One axial slice (88 of 351, counting up from the lowest) of a chest CT acquired at 120 kVp with the B70f kernel; the image is 329 mm wide and the slice is 2.00 mm thick.
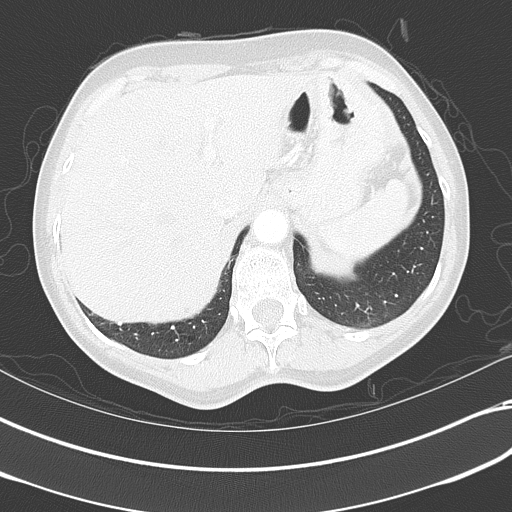
Pulmonary nodule outlined by two of the four readers; box left=118, top=322, right=122, bottom=325 (the union of the readers' outlines on this slice); median longest diameter on this slice 2.8 mm (readers' outlines 2.3–3.2 mm). Ratings, median across the readers with their spread, for the whole nodule: texture 5/5 (solid), both readers agreeing; margin 5/5 (circumscribed) from both readers; sphericity 5/5 (round), both readers agreeing; calcification split among the readers: solid calcification (one), absent (one); internal structure soft tissue, both readers agreeing; median subtlety 4/5 (readers ranged 3–5); malignancy likelihood 1.5/5 at the median of two readers, spread 1–2. Scale key (1–5): texture non-solid→solid, margin indistinct→circumscribed, sphericity linear→round, subtlety extremely subtle→obvious, malignancy likelihood highly unlikely→highly suspicious of cancer. Box edges are in pixels from the top-left corner of the image.